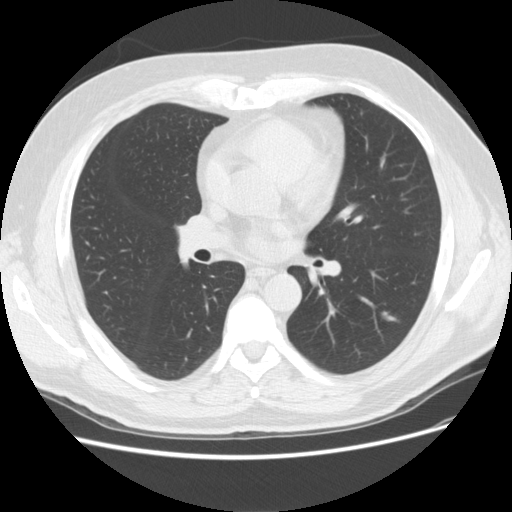
This is axial slice 83 of 158 (slice 1 is the lowest) of a chest CT; the image is 370 mm wide and the slice is 2.50 mm thick. Pulmonary nodule, outlined by one of the four readers. Box on this slice left=383, top=314, right=390, bottom=320, that reader's outline on this slice; longest diameter on this slice 6.7 mm. That reader's ratings, for the whole nodule: texture 5/5 (solid); margin 5/5 (circumscribed); sphericity 5/5 (round); calcification absent; internal structure soft tissue; subtlety 2/5; malignancy likelihood 3/5. Scale key (1–5): texture non-solid→solid, margin indistinct→circumscribed, sphericity linear→round, subtlety extremely subtle→obvious, malignancy likelihood highly unlikely→highly suspicious of cancer. Box edges are in pixels from the top-left corner of the image.
Tube voltage 120 kVp; convolution kernel STANDARD.